Axial slice 48 of 255 of a chest CT (slice 1 is the lowest), reconstructed with the STANDARD kernel at 120 kVp; 2.50 mm slice thickness and 340 mm image width.
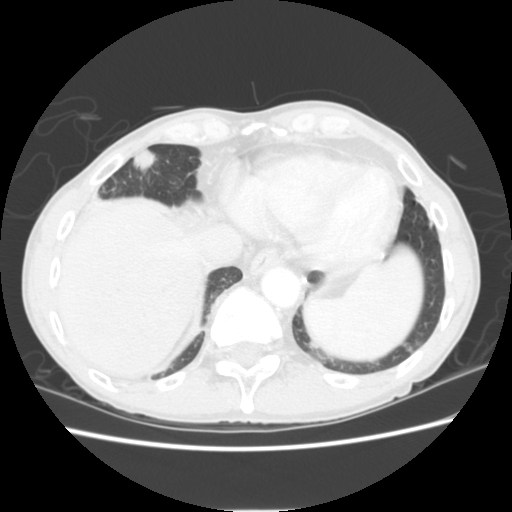
Pulmonary nodule outlined by all four readers; box left=132, top=149, right=156, bottom=171 (the union of the readers' outlines on this slice); median longest diameter on this slice 15.7 mm (readers' outlines 14.7–18.1 mm). Median ratings and the readers' spread, for the whole nodule: texture 5/5 (solid), all four readers agreeing; median margin 4.5/5 (readers ranged 4/5 to 5/5 (circumscribed)); sphericity 4/5 at the median of four readers, spread 3/5 (ovoid) to 5/5 (round); calcification absent, all four readers agreeing; internal structure soft tissue, all four readers agreeing; subtlety 5/5, all four readers agreeing; malignancy likelihood 5/5 at the median of four readers, spread 3–5. Scale key (1–5): texture non-solid→solid, margin indistinct→circumscribed, sphericity linear→round, subtlety extremely subtle→obvious, malignancy likelihood highly unlikely→highly suspicious of cancer. Box edges are in pixels from the top-left corner of the image.